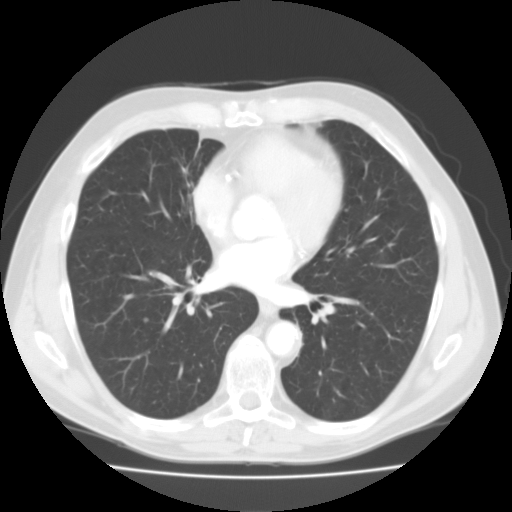
Axial slice 54 of 109 of a chest CT (slice 1 is the lowest), reconstructed with the FC01 kernel at 135 kVp; 3.00 mm slice thickness and 369 mm image width.
Pulmonary nodule outlined by one of the four readers; box left=144, top=318, right=148, bottom=322 (that reader's outline on this slice); longest diameter on this slice 3.2 mm. That reader's ratings, for the whole nodule: texture 5/5 (solid); margin 5/5 (circumscribed); sphericity 4/5; calcification absent; internal structure soft tissue; subtlety 3/5; malignancy likelihood 2/5. Scale key (1–5): texture non-solid→solid, margin indistinct→circumscribed, sphericity linear→round, subtlety extremely subtle→obvious, malignancy likelihood highly unlikely→highly suspicious of cancer. Box edges are in pixels from the top-left corner of the image.